Axial chest CT slice 35 of 111 (counted from the lowest slice); tube voltage 135 kVp, convolution kernel FC01; slices 3.00 mm thick, image width 366 mm.
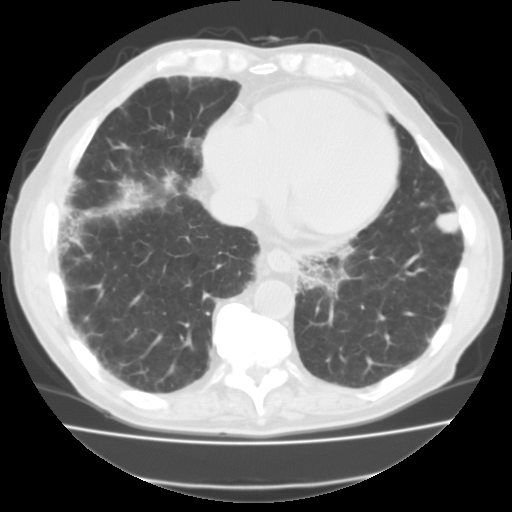
Pulmonary nodule outlined by all four readers; box left=435, top=211, right=461, bottom=234 (the union of the readers' outlines on this slice); longest diameter on this slice 18.7 mm on average over the four outlines (18.2–19.6 mm). Ratings, by the readers' most common answer with dissent counted, for the whole nodule: texture 5/5 (solid), all four readers agreeing; margin 5/5 (circumscribed) by three of four readers; the rest gave 4/5 (one); sphericity 3/5 (ovoid) by two of four readers; the rest gave 4/5 (one), 5/5 (round) (one); calcification absent from all four readers; internal structure soft tissue, all four readers agreeing; subtlety 5/5, all four readers agreeing; malignancy likelihood split among the readers: 2/5 (one), 3/5 (one), 4/5 (one), 5/5 (one). Scale key (1–5): texture non-solid→solid, margin indistinct→circumscribed, sphericity linear→round, subtlety extremely subtle→obvious, malignancy likelihood highly unlikely→highly suspicious of cancer. Box edges are in pixels from the top-left corner of the image.